One axial slice (71 of 156, counting up from the lowest) of a chest CT acquired at 120 kVp with the STANDARD kernel; the image is 330 mm wide and the slice is 2.50 mm thick.
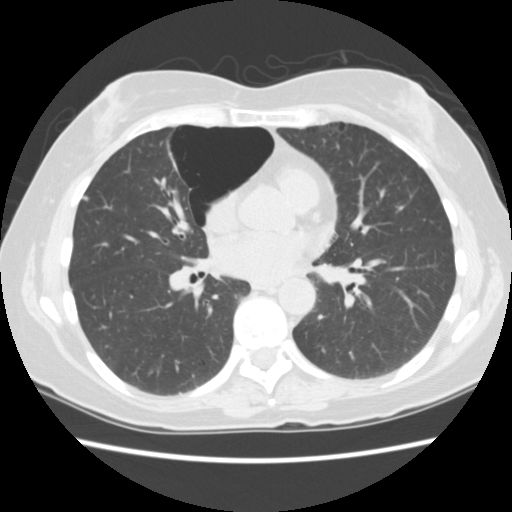
Pulmonary nodule, outlined by three of the four readers. Box on this slice left=82, top=195, right=89, bottom=201, the union of the readers' outlines on this slice; longest diameter on this slice 4.2 mm on average over the three outlines (3.8–4.6 mm). The readers' prevailing ratings and who disagreed, for the whole nodule: texture 5/5 (solid), all three readers agreeing; most readers (two of three) put margin at 4/5, others 5/5 (circumscribed) (one); most readers (two of three) put sphericity at 4/5, others 3/5 (ovoid) (one); calcification absent, all three readers agreeing; internal structure soft tissue from all three readers; subtlety 4/5 by two of three readers; the rest gave 5/5 (one); malignancy likelihood 3/5 by two of three readers; the rest gave 2/5 (one). Scale key (1–5): texture non-solid→solid, margin indistinct→circumscribed, sphericity linear→round, subtlety extremely subtle→obvious, malignancy likelihood highly unlikely→highly suspicious of cancer. Box edges are in pixels from the top-left corner of the image.